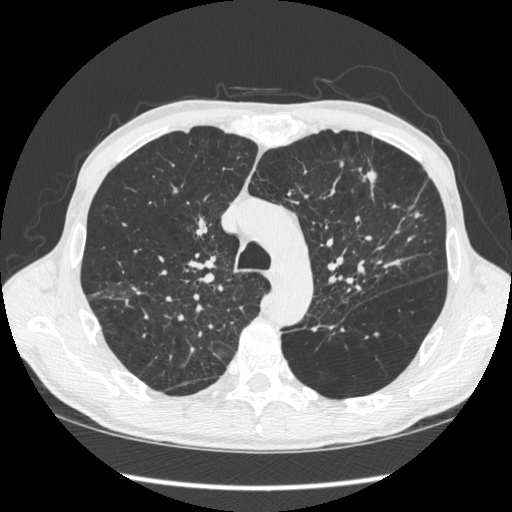
Axial chest CT slice 414 of 583 (counted from the lowest slice); tube voltage 120 kVp, convolution kernel STANDARD; slices 1.25 mm thick, image width 360 mm.
Two pulmonary nodules on this slice, listed from the image's left to its right. (1) Pulmonary nodule at left=366, top=169, right=378, bottom=186 (box = the union of the readers' outlines on this slice), outlined by all four readers; the four outlines give a longest diameter on this slice between 7.2 and 11.7 mm. Ratings across the readers, for the whole nodule: texture 5/5 (solid) from all four readers; margin from 3/5 to 5/5 (circumscribed) across the four readers; sphericity from 2/5 to 5/5 (round) across the four readers; calcification absent from all four readers; internal structure soft tissue from all four readers; subtlety from 3/5 to 5/5 across the four readers; malignancy likelihood 2–5/5 (the readers disagree). (2) Pulmonary nodule at left=414, top=212, right=420, bottom=218 (box = the union of the readers' outlines on this slice), outlined by two of the four readers; median longest diameter on this slice 4.6 mm (readers' outlines 4.5–4.7 mm). Median ratings and the readers' spread, for the whole nodule: texture 5/5 (solid), both readers agreeing; margin 5/5 (circumscribed), both readers agreeing; sphericity 3.5/5 at the median of two readers, spread 3/5 (ovoid) to 4/5; calcification absent from both readers; internal structure soft tissue from both readers; subtlety 3/5 at the median of two readers, spread 2–4; malignancy likelihood 3/5, both readers agreeing. Scale key (1–5): texture non-solid→solid, margin indistinct→circumscribed, sphericity linear→round, subtlety extremely subtle→obvious, malignancy likelihood highly unlikely→highly suspicious of cancer. Box edges are in pixels from the top-left corner of the image.